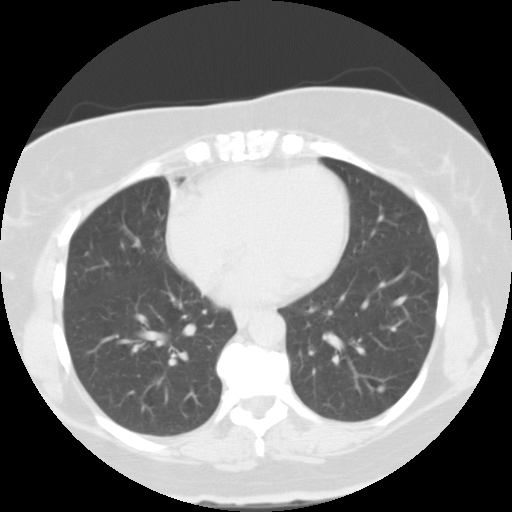
This is axial slice 44 of 105 (slice 1 is the lowest) of a chest CT; the image is 336 mm wide and the slice is 3.00 mm thick. Pulmonary nodule outlined by all four readers; box left=375, top=384, right=385, bottom=394 (the union of the readers' outlines on this slice); longest diameter on this slice 5.4 mm on average over the four outlines (4.4–7.3 mm). The readers' prevailing ratings and who disagreed, for the whole nodule: texture 5/5 (solid), all four readers agreeing; margin 5/5 (circumscribed) from all four readers; sphericity 5/5 (round) from all four readers; calcification solid calcification by three of four readers, central calcification (one); internal structure soft tissue from all four readers; subtlety 5/5 by two of four readers; the rest gave 3/5 (one), 4/5 (one); malignancy likelihood 1/5, all four readers agreeing. Scale key (1–5): texture non-solid→solid, margin indistinct→circumscribed, sphericity linear→round, subtlety extremely subtle→obvious, malignancy likelihood highly unlikely→highly suspicious of cancer. Box edges are in pixels from the top-left corner of the image.
Acquired at 135 kVp and reconstructed with the FC01 kernel.